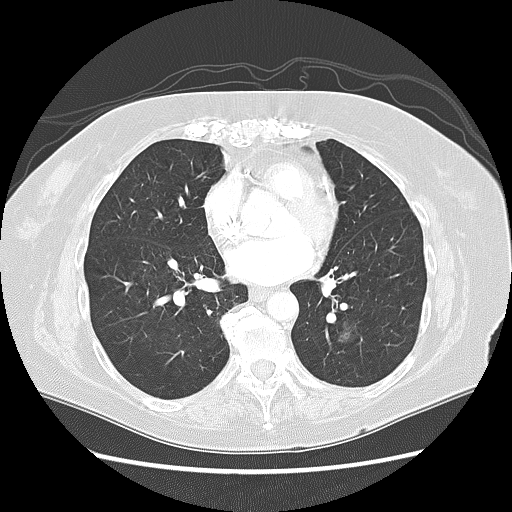
Axial slice 47 of 125 of a chest CT (slice 1 is the lowest), reconstructed with the LUNG kernel at 120 kVp; 2.50 mm slice thickness and 360 mm image width.
Pulmonary nodule, outlined by three of the four readers. Box on this slice left=338, top=320, right=358, bottom=343, the union of the readers' outlines on this slice; longest diameter on this slice 16.2 mm on average over the three outlines (14.9–17.0 mm). The readers' prevailing ratings and who disagreed, for the whole nodule: texture 1/5 (non-solid) by two of three readers; the rest gave 2/5 (one); most readers (two of three) put margin at 1/5 (indistinct), others 4/5 (one); most readers (two of three) put sphericity at 3/5 (ovoid), others 4/5 (one); calcification absent, all three readers agreeing; internal structure soft tissue from all three readers; subtlety split among the readers: 2/5 (one), 3/5 (one), 4/5 (one); malignancy likelihood split among the readers: 2/5 (one), 3/5 (one), 5/5 (one). Scale key (1–5): texture non-solid→solid, margin indistinct→circumscribed, sphericity linear→round, subtlety extremely subtle→obvious, malignancy likelihood highly unlikely→highly suspicious of cancer. Box edges are in pixels from the top-left corner of the image.